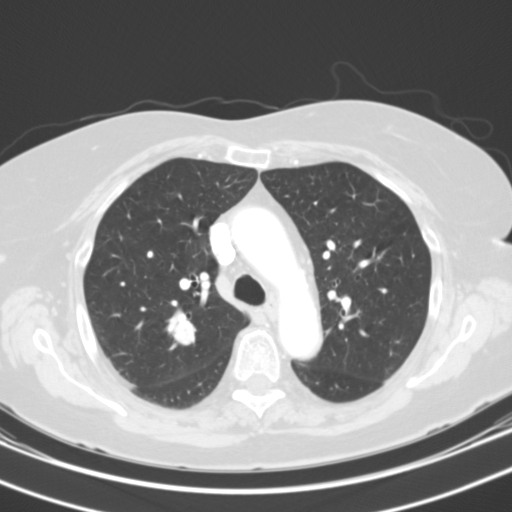
Axial slice 75 of 109 of a chest CT (slice 1 is the lowest), reconstructed with the B31s kernel at 130 kVp; 3.00 mm slice thickness and 322 mm image width.
Pulmonary nodule, outlined by all four readers. Box on this slice left=168, top=311, right=197, bottom=346, the union of the readers' outlines on this slice; longest diameter on this slice 17.8 mm on average over the four outlines (15.6–21.9 mm). The readers' prevailing ratings and who disagreed, for the whole nodule: texture 5/5 (solid), all four readers agreeing; margin split among the readers: 4/5 (two), 5/5 (circumscribed) (two); sphericity 4/5 by three of four readers; the rest gave 5/5 (round) (one); calcification absent, all four readers agreeing; internal structure soft tissue from all four readers; subtlety 5/5, all four readers agreeing; malignancy likelihood 5/5 by two of four readers; the rest gave 3/5 (one), 4/5 (one). Scale key (1–5): texture non-solid→solid, margin indistinct→circumscribed, sphericity linear→round, subtlety extremely subtle→obvious, malignancy likelihood highly unlikely→highly suspicious of cancer. Box edges are in pixels from the top-left corner of the image.